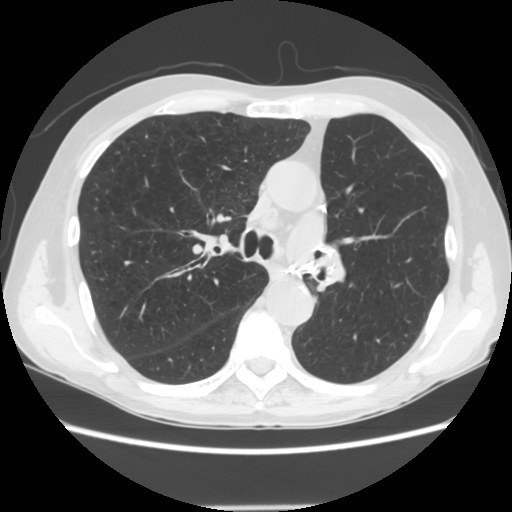
One axial slice (94 of 143, counting up from the lowest) of a chest CT acquired at 120 kVp with the STANDARD kernel; the image is 360 mm wide and the slice is 2.50 mm thick.
This slice carries no reader outline of a nodule 3 mm or larger.